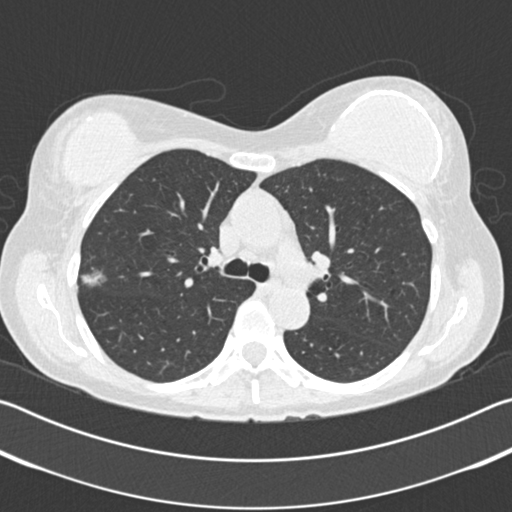
Axial slice 123 of 183 of a chest CT (slice 1 is the lowest), reconstructed with the B30f kernel at 120 kVp; 2.00 mm slice thickness and 340 mm image width.
Pulmonary nodule outlined by three of the four readers, one of them on this slice; box left=79, top=269, right=108, bottom=289 (the one reader's outline on this slice); longest diameter on this slice 19.4 mm. Ratings, by the readers' most common answer with dissent counted, for the whole nodule: texture split among the readers: 3/5 (part-solid) (one), 4/5 (one), 5/5 (solid) (one); margin split among the readers: 2/5 (one), 3/5 (one), 5/5 (circumscribed) (one); most readers (two of three) put sphericity at 5/5 (round), others 4/5 (one); calcification absent by two of three readers, solid calcification (one); internal structure soft tissue, all three readers agreeing; subtlety 5/5 by two of three readers; the rest gave 2/5 (one); malignancy likelihood split among the readers: 1/5 (one), 3/5 (one), 5/5 (one). Scale key (1–5): texture non-solid→solid, margin indistinct→circumscribed, sphericity linear→round, subtlety extremely subtle→obvious, malignancy likelihood highly unlikely→highly suspicious of cancer. Box edges are in pixels from the top-left corner of the image.